Axial chest CT slice 276 of 375 (counted from the lowest slice); tube voltage 120 kVp, convolution kernel STANDARD; slices 1.25 mm thick, image width 320 mm.
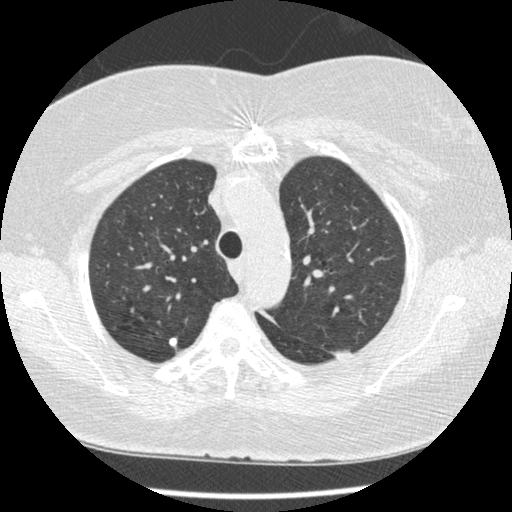
Two pulmonary nodules are outlined on this slice; from the image's left to its right: (1) Pulmonary nodule outlined by three of the four readers, two of them on this slice; box left=157, top=320, right=161, bottom=325 (the union of the readers' outlines on this slice); longest diameter on this slice 2.7 mm on average over the two outlines (1.4–4.0 mm). Ratings, by the readers' most common answer with dissent counted, for the whole nodule: texture 5/5 (solid), all three readers agreeing; margin 5/5 (circumscribed) from all three readers; most readers (two of three) put sphericity at 5/5 (round), others 4/5 (one); calcification solid calcification by two of three readers, absent (one); internal structure soft tissue, all three readers agreeing; most readers (two of three) put subtlety at 4/5, others 5/5 (one); most readers (two of three) put malignancy likelihood at 1/5, others 2/5 (one). (2) Pulmonary nodule at left=168, top=337, right=177, bottom=348 (box = the union of the readers' outlines on this slice), outlined by two of the four readers; the two outlines give a longest diameter on this slice between 5.4 and 7.1 mm. The readers' ratings, as ranges where they differ, for the whole nodule: texture 5/5 (solid) from both readers; margin 5/5 (circumscribed), both readers agreeing; sphericity from 3/5 (ovoid) to 4/5 across the two readers; calcification split among the readers: solid calcification (one), absent (one); internal structure soft tissue from both readers; subtlety 4–5/5 (the readers disagree); malignancy likelihood rated between 1 and 3 out of 5 by the two readers. Scale key (1–5): texture non-solid→solid, margin indistinct→circumscribed, sphericity linear→round, subtlety extremely subtle→obvious, malignancy likelihood highly unlikely→highly suspicious of cancer. Box edges are in pixels from the top-left corner of the image.